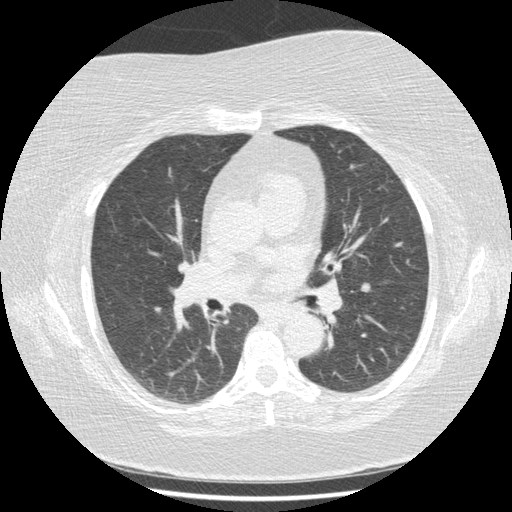
Axial slice 244 of 417 of a chest CT (slice 1 is the lowest), reconstructed with the STANDARD kernel at 120 kVp; 1.25 mm slice thickness and 360 mm image width.
Two pulmonary nodules are outlined on this slice; from the image's left to its right: (1) Pulmonary nodule at left=154, top=307, right=161, bottom=315 (box = that reader's outline on this slice), outlined by one of the four readers; longest diameter on this slice 7.0 mm. That reader's ratings, for the whole nodule: texture 4/5; margin 2/5; sphericity 3/5 (ovoid); calcification absent; internal structure soft tissue; subtlety 5/5; malignancy likelihood 3/5. (2) Pulmonary nodule, outlined by all four readers. Box on this slice left=358, top=282, right=371, bottom=293, the union of the readers' outlines on this slice; median longest diameter on this slice 8.3 mm (readers' outlines 6.5–10.5 mm). Ratings, median across the readers with their spread, for the whole nodule: texture 5/5 (solid), all four readers agreeing; median margin 4/5 (readers ranged 4/5 to 5/5 (circumscribed)); sphericity 3.5/5 at the median of four readers, spread 3/5 (ovoid) to 5/5 (round); calcification absent, all four readers agreeing; internal structure soft tissue, all four readers agreeing; subtlety 4.5/5 at the median of four readers, spread 4–5; malignancy likelihood 3/5 at the median of four readers, spread 3–4. Scale key (1–5): texture non-solid→solid, margin indistinct→circumscribed, sphericity linear→round, subtlety extremely subtle→obvious, malignancy likelihood highly unlikely→highly suspicious of cancer. Box edges are in pixels from the top-left corner of the image.